Axial chest CT slice 234 of 441 (counted from the lowest slice); tube voltage 120 kVp, convolution kernel B30f; slices 0.75 mm thick, image width 266 mm.
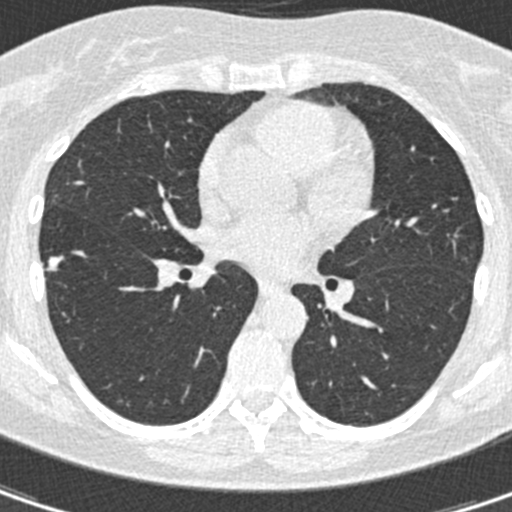
Pulmonary nodule at left=46, top=256, right=64, bottom=272 (box = the union of the readers' outlines on this slice), outlined by three of the four readers; median longest diameter on this slice 11.0 mm (readers' outlines 7.7–11.2 mm). Median ratings and the readers' spread, for the whole nodule: median texture 5/5 (solid) (readers ranged 4/5 to 5/5 (solid)); median margin 4/5 (readers ranged 4/5 to 5/5 (circumscribed)); median sphericity 4/5 (readers ranged 4/5 to 5/5 (round)); calcification: absent (two), solid calcification (one); internal structure soft tissue, all three readers agreeing; median subtlety 4/5 (readers ranged 4–5); median malignancy likelihood 1/5 (readers ranged 1–3). Scale key (1–5): texture non-solid→solid, margin indistinct→circumscribed, sphericity linear→round, subtlety extremely subtle→obvious, malignancy likelihood highly unlikely→highly suspicious of cancer. Box edges are in pixels from the top-left corner of the image.